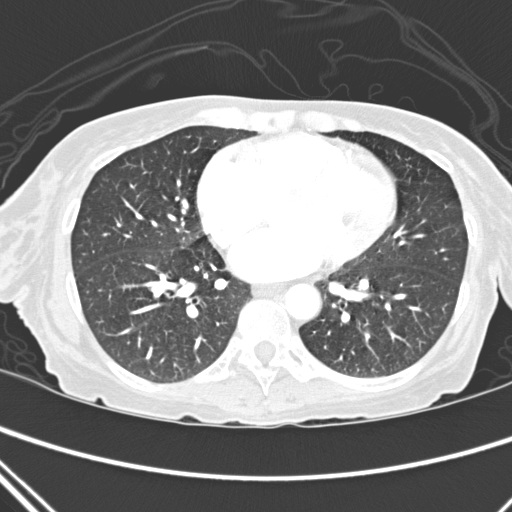
This is axial slice 103 of 280 (slice 1 is the lowest) of a chest CT; the image is 321 mm wide and the slice is 2.00 mm thick. The readers outlined no nodule of 3 mm or more on this slice.
Acquired at 120 kVp and reconstructed with the D kernel.